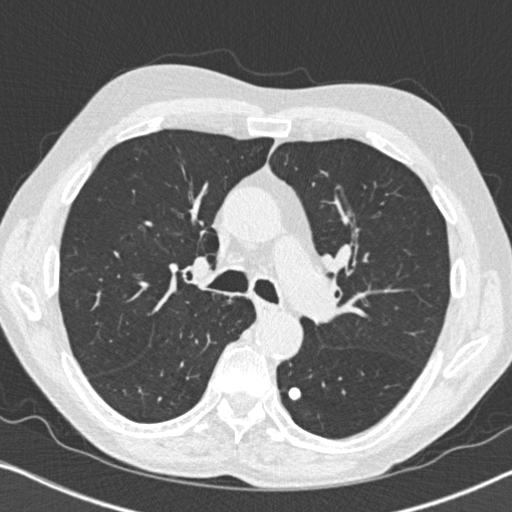
Axial chest CT slice 499 of 764 (counted from the lowest slice); tube voltage 120 kVp, convolution kernel B31f; slices 1.00 mm thick, image width 331 mm.
Pulmonary nodule at left=287, top=386, right=302, bottom=401 (box = the union of the readers' outlines on this slice), outlined by all four readers; median longest diameter on this slice 9.8 mm (readers' outlines 8.6–10.4 mm). Median ratings and the readers' spread, for the whole nodule: texture 5/5 (solid), all four readers agreeing; margin 5/5 (circumscribed) from all four readers; median sphericity 5/5 (round) (readers ranged 4/5 to 5/5 (round)); calcification solid calcification from all four readers; internal structure soft tissue, all four readers agreeing; subtlety 5/5 from all four readers; malignancy likelihood 1/5, all four readers agreeing. Scale key (1–5): texture non-solid→solid, margin indistinct→circumscribed, sphericity linear→round, subtlety extremely subtle→obvious, malignancy likelihood highly unlikely→highly suspicious of cancer. Box edges are in pixels from the top-left corner of the image.